One axial slice (116 of 244, counting up from the lowest) of a chest CT acquired at 120 kVp with the BONE kernel; the image is 345 mm wide and the slice is 1.25 mm thick.
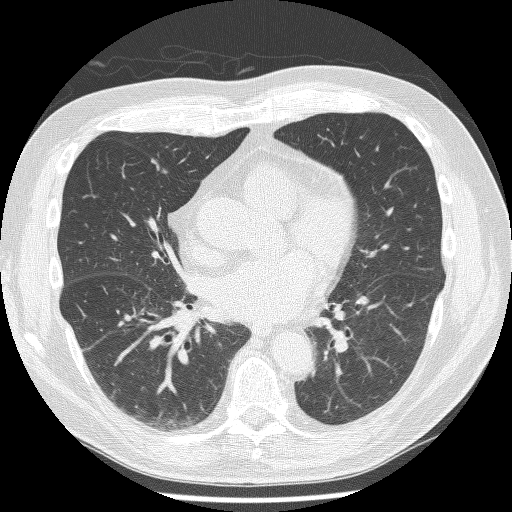
Pulmonary nodule at left=151, top=158, right=158, bottom=168 (box = the union of the readers' outlines on this slice), outlined by all four readers; longest diameter on this slice 4.7 mm on average over the four outlines (3.4–6.7 mm). Ratings, by the readers' most common answer with dissent counted, for the whole nodule: texture split among the readers: 4/5 (two), 5/5 (solid) (two); margin 3/5 by two of four readers; the rest gave 4/5 (one), 5/5 (circumscribed) (one); sphericity 4/5 by two of four readers; the rest gave 2/5 (one), 3/5 (ovoid) (one); calcification absent, all four readers agreeing; internal structure soft tissue, all four readers agreeing; subtlety 4/5 by three of four readers; the rest gave 5/5 (one); malignancy likelihood 3/5, all four readers agreeing. Scale key (1–5): texture non-solid→solid, margin indistinct→circumscribed, sphericity linear→round, subtlety extremely subtle→obvious, malignancy likelihood highly unlikely→highly suspicious of cancer. Box edges are in pixels from the top-left corner of the image.